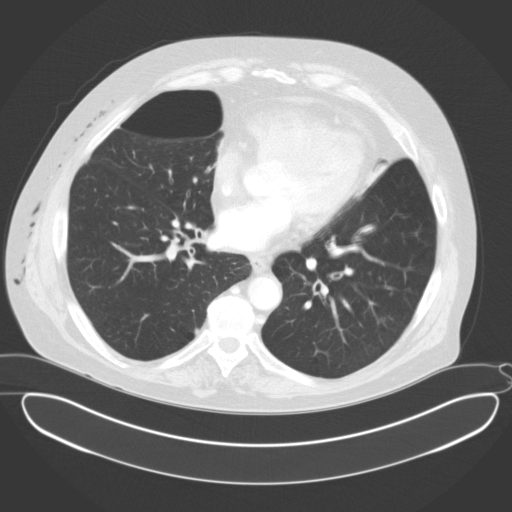
Slice 89/153 of a chest CT, counting up from the lowest; image width 428 mm, slice thickness 3.00 mm. Pulmonary nodule, outlined by two of the four readers. Box on this slice left=194, top=328, right=200, bottom=335, the union of the readers' outlines on this slice; longest diameter on this slice 6.0–6.7 mm across the two outlines. Ratings across the readers, for the whole nodule: texture 5/5 (solid), both readers agreeing; margin 3/5 from both readers; sphericity from 3/5 (ovoid) to 4/5 across the two readers; calcification absent, both readers agreeing; internal structure soft tissue, both readers agreeing; subtlety rated between 2 and 4 out of 5 by the two readers; malignancy likelihood 1–3/5 (the readers disagree). Scale key (1–5): texture non-solid→solid, margin indistinct→circumscribed, sphericity linear→round, subtlety extremely subtle→obvious, malignancy likelihood highly unlikely→highly suspicious of cancer. Box edges are in pixels from the top-left corner of the image.
Acquired at 120 kVp and reconstructed with the B31f kernel.